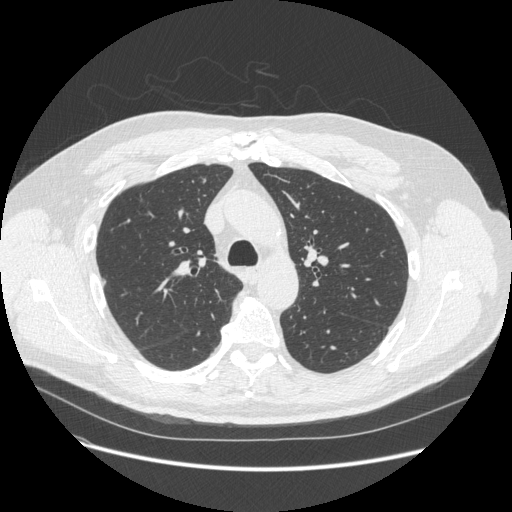
Axial chest CT slice 371 of 541 (counted from the lowest slice); 1.25 mm thick, image width 400 mm. Pulmonary nodule outlined by two of the four readers; box left=100, top=277, right=107, bottom=287 (the union of the readers' outlines on this slice); longest diameter on this slice 6.5 mm on average over the two outlines (4.9–8.0 mm). Ratings, by the readers' most common answer with dissent counted, for the whole nodule: texture 5/5 (solid), both readers agreeing; margin 5/5 (circumscribed), both readers agreeing; sphericity 3/5 (ovoid) from both readers; calcification absent, both readers agreeing; internal structure soft tissue, both readers agreeing; subtlety 5/5, both readers agreeing; malignancy likelihood split among the readers: 2/5 (one), 3/5 (one). Scale key (1–5): texture non-solid→solid, margin indistinct→circumscribed, sphericity linear→round, subtlety extremely subtle→obvious, malignancy likelihood highly unlikely→highly suspicious of cancer. Box edges are in pixels from the top-left corner of the image.
Acquired at 120 kVp and reconstructed with the STANDARD kernel.